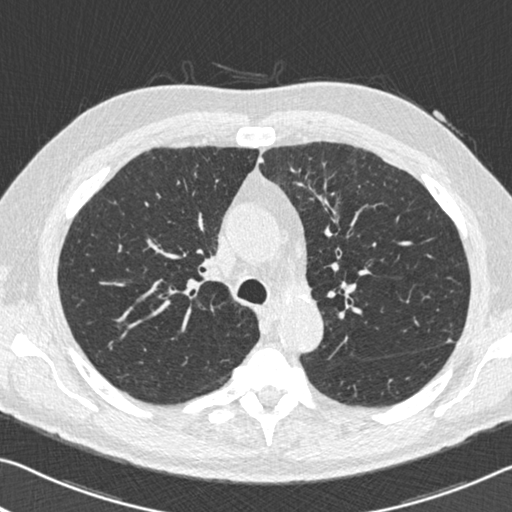
Slice 372/525 of a chest CT, counting up from the lowest; image width 338 mm, slice thickness 0.75 mm. Pulmonary nodule at left=446, top=338, right=453, bottom=342 (box = that reader's outline on this slice), outlined by one of the four readers; longest diameter on this slice 4.8 mm. Ratings by that reader, for the whole nodule: texture 5/5 (solid); margin 5/5 (circumscribed); sphericity 4/5; calcification absent; internal structure soft tissue; subtlety 5/5; malignancy likelihood 3/5. Scale key (1–5): texture non-solid→solid, margin indistinct→circumscribed, sphericity linear→round, subtlety extremely subtle→obvious, malignancy likelihood highly unlikely→highly suspicious of cancer. Box edges are in pixels from the top-left corner of the image.
Acquired at 120 kVp and reconstructed with the B30f kernel.